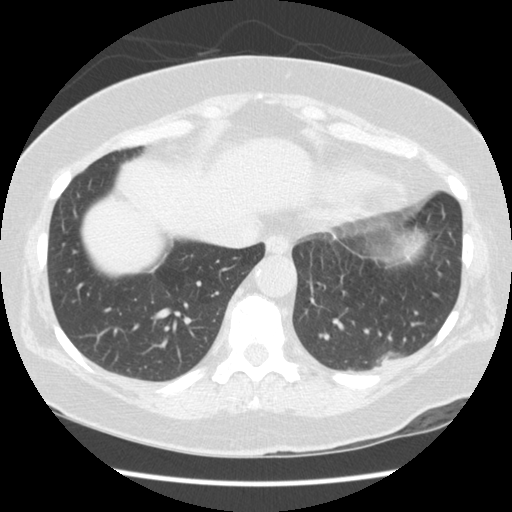
Axial slice 41 of 154 of a chest CT (slice 1 is the lowest), reconstructed with the STANDARD kernel at 120 kVp; 2.50 mm slice thickness and 330 mm image width.
Pulmonary nodule at left=376, top=352, right=404, bottom=367 (box = that reader's outline on this slice), outlined by one of the four readers; longest diameter on this slice 19.2 mm. That reader's ratings, for the whole nodule: texture 3/5 (part-solid); margin 3/5; sphericity 4/5; calcification absent; internal structure soft tissue; subtlety 4/5; malignancy likelihood 1/5. Scale key (1–5): texture non-solid→solid, margin indistinct→circumscribed, sphericity linear→round, subtlety extremely subtle→obvious, malignancy likelihood highly unlikely→highly suspicious of cancer. Box edges are in pixels from the top-left corner of the image.